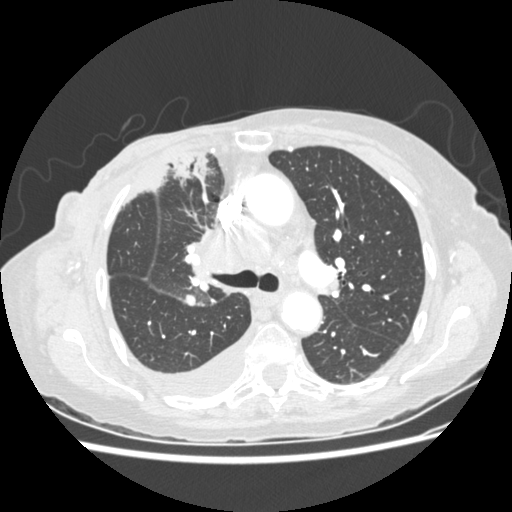
Axial slice 173 of 238 of a chest CT (slice 1 is the lowest), reconstructed with the STANDARD kernel at 120 kVp; 1.25 mm slice thickness and 340 mm image width.
Pulmonary nodule, outlined by two of the four readers. Box on this slice left=186, top=294, right=195, bottom=305, the union of the readers' outlines on this slice; longest diameter on this slice 8.1 mm on average over the two outlines (8.0–8.1 mm). The readers' prevailing ratings and who disagreed, for the whole nodule: texture 5/5 (solid) from both readers; margin split among the readers: 4/5 (one), 5/5 (circumscribed) (one); sphericity 4/5, both readers agreeing; calcification absent from both readers; internal structure soft tissue from both readers; subtlety 5/5 from both readers; malignancy likelihood split among the readers: 3/5 (one), 5/5 (one). Scale key (1–5): texture non-solid→solid, margin indistinct→circumscribed, sphericity linear→round, subtlety extremely subtle→obvious, malignancy likelihood highly unlikely→highly suspicious of cancer. Box edges are in pixels from the top-left corner of the image.